Axial chest CT slice 280 of 326 (counted from the lowest slice); tube voltage 120 kVp, convolution kernel B45f; slices 1.00 mm thick, image width 330 mm.
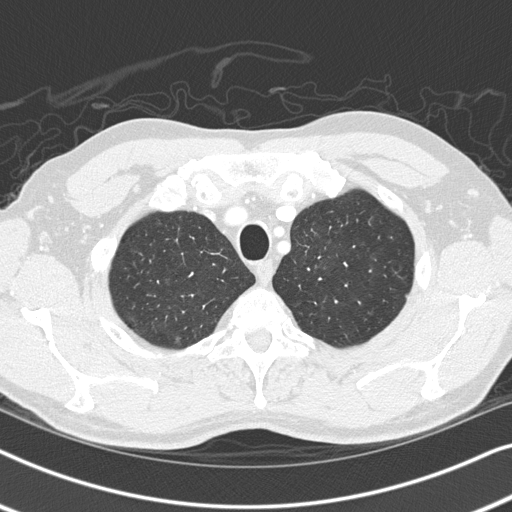
Pulmonary nodule, outlined by all four readers, two of them on this slice. Box on this slice left=174, top=336, right=181, bottom=344, the union of the readers' outlines on this slice; median longest diameter on this slice 5.3 mm (readers' outlines 4.1–6.4 mm). Median ratings and the readers' spread, for the whole nodule: texture 3/5 (part-solid) at the median of four readers, spread 1/5 (non-solid) to 3/5 (part-solid); median margin 2/5 (readers ranged 2/5 to 5/5 (circumscribed)); sphericity 4/5 at the median of four readers, spread 4/5 to 5/5 (round); calcification absent from all four readers; internal structure soft tissue, all four readers agreeing; median subtlety 2.5/5 (readers ranged 1–3); malignancy likelihood 3/5 at the median of four readers, spread 2–3. Scale key (1–5): texture non-solid→solid, margin indistinct→circumscribed, sphericity linear→round, subtlety extremely subtle→obvious, malignancy likelihood highly unlikely→highly suspicious of cancer. Box edges are in pixels from the top-left corner of the image.